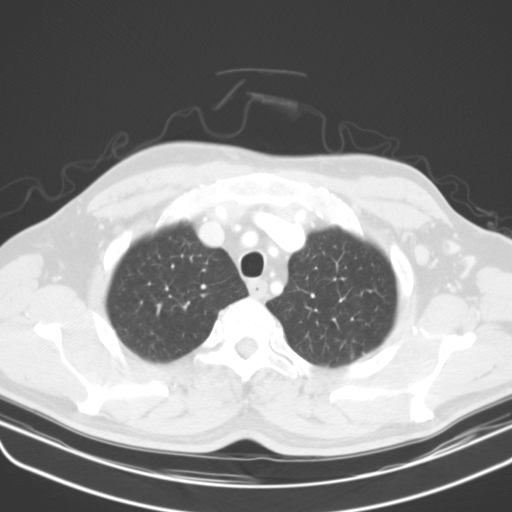
Axial chest CT slice 116 of 134 (counted from the lowest slice); tube voltage 130 kVp, convolution kernel B31s; slices 3.00 mm thick, image width 366 mm.
Pulmonary nodule outlined by one of the four readers; box left=351, top=353, right=354, bottom=359 (that reader's outline on this slice); longest diameter on this slice 4.5 mm. That reader's ratings, for the whole nodule: texture 4/5; margin 4/5; sphericity 3/5 (ovoid); calcification absent; internal structure soft tissue; subtlety 4/5; malignancy likelihood 3/5. Scale key (1–5): texture non-solid→solid, margin indistinct→circumscribed, sphericity linear→round, subtlety extremely subtle→obvious, malignancy likelihood highly unlikely→highly suspicious of cancer. Box edges are in pixels from the top-left corner of the image.